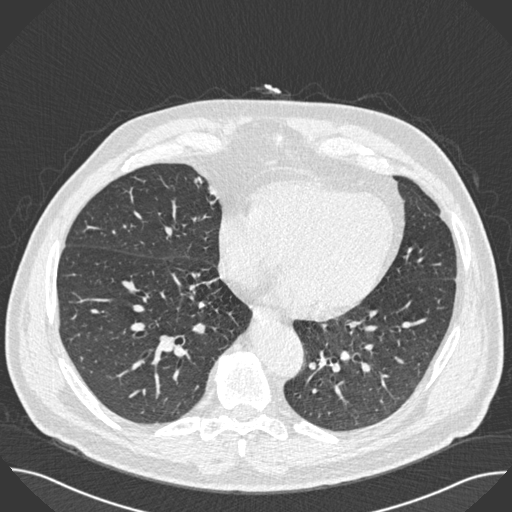
Axial slice 222 of 493 of a chest CT (slice 1 is the lowest), reconstructed with the B30f kernel at 120 kVp; 0.75 mm slice thickness and 390 mm image width.
Pulmonary nodule, outlined by all four readers, three of them on this slice. Box on this slice left=194, top=177, right=202, bottom=184, the union of the readers' outlines on this slice; longest diameter on this slice 4.4 mm on average over the three outlines (2.7–6.6 mm). Ratings, by the readers' most common answer with dissent counted, for the whole nodule: texture 5/5 (solid), all four readers agreeing; margin 5/5 (circumscribed), all four readers agreeing; sphericity 4/5 by three of four readers; the rest gave 3/5 (ovoid) (one); calcification solid calcification by three of four readers, central calcification (one); internal structure soft tissue from all four readers; subtlety split among the readers: 4/5 (two), 5/5 (two); malignancy likelihood 1/5 from all four readers. Scale key (1–5): texture non-solid→solid, margin indistinct→circumscribed, sphericity linear→round, subtlety extremely subtle→obvious, malignancy likelihood highly unlikely→highly suspicious of cancer. Box edges are in pixels from the top-left corner of the image.